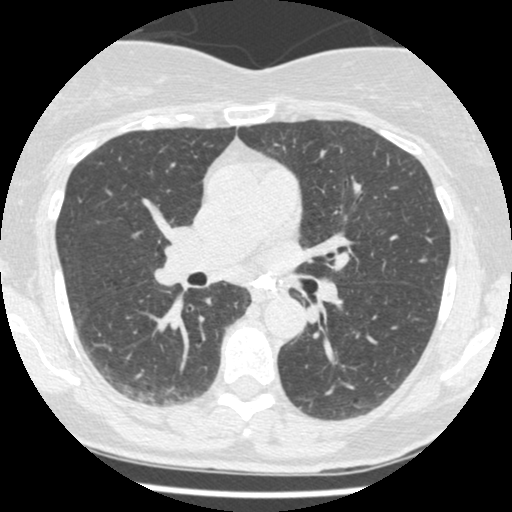
Axial slice 278 of 465 of a chest CT (slice 1 is the lowest), reconstructed with the STANDARD kernel at 120 kVp; 1.25 mm slice thickness and 300 mm image width.
Pulmonary nodule outlined by all four readers; box left=420, top=259, right=426, bottom=262 (the union of the readers' outlines on this slice); median longest diameter on this slice 2.6 mm (readers' outlines 1.3–3.9 mm). Median ratings and the readers' spread, for the whole nodule: texture 5/5 (solid), all four readers agreeing; median margin 4.5/5 (readers ranged 4/5 to 5/5 (circumscribed)); sphericity 4/5 at the median of four readers, spread 3/5 (ovoid) to 4/5; calcification absent from all four readers; internal structure soft tissue from all four readers; subtlety 3/5 at the median of four readers, spread 2–4; malignancy likelihood 3/5 at the median of four readers, spread 2–3. Scale key (1–5): texture non-solid→solid, margin indistinct→circumscribed, sphericity linear→round, subtlety extremely subtle→obvious, malignancy likelihood highly unlikely→highly suspicious of cancer. Box edges are in pixels from the top-left corner of the image.